Axial chest CT slice 73 of 133 (counted from the lowest slice); tube voltage 120 kVp, convolution kernel LUNG; slices 2.50 mm thick, image width 420 mm.
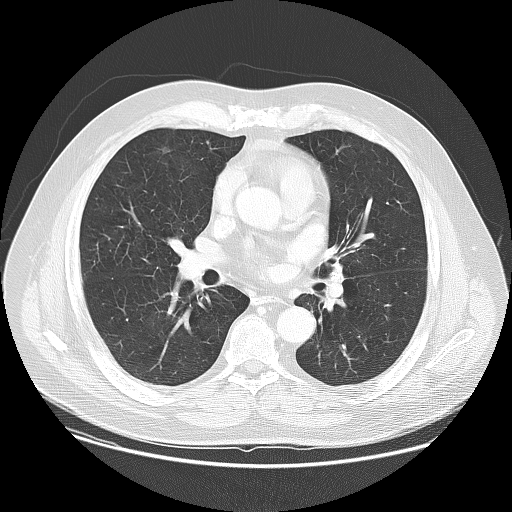
No nodule of 3 mm or larger was outlined by any of the four readers on this slice.